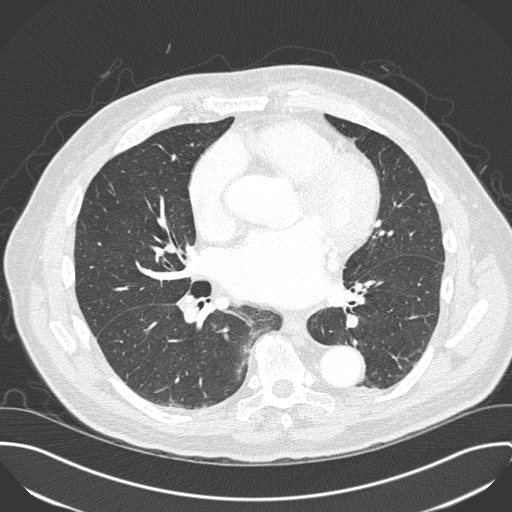
Axial slice 154 of 330 of a chest CT (slice 1 is the lowest), reconstructed with the B45f kernel at 120 kVp; 1.00 mm slice thickness and 390 mm image width.
Pulmonary nodule outlined by three of the four readers, two of them on this slice; box left=417, top=349, right=422, bottom=353 (the union of the readers' outlines on this slice); median longest diameter on this slice 3.3 mm (readers' outlines 1.7–4.9 mm). Ratings, median across the readers with their spread, for the whole nodule: median texture 5/5 (solid) (readers ranged 4/5 to 5/5 (solid)); median margin 4/5 (readers ranged 2/5 to 4/5); sphericity 3/5 (ovoid) at the median of three readers, spread 2/5 to 4/5; calcification absent from all three readers; internal structure soft tissue, all three readers agreeing; median subtlety 3/5 (readers ranged 3–4); malignancy likelihood 3/5 at the median of three readers, spread 2–3. Scale key (1–5): texture non-solid→solid, margin indistinct→circumscribed, sphericity linear→round, subtlety extremely subtle→obvious, malignancy likelihood highly unlikely→highly suspicious of cancer. Box edges are in pixels from the top-left corner of the image.